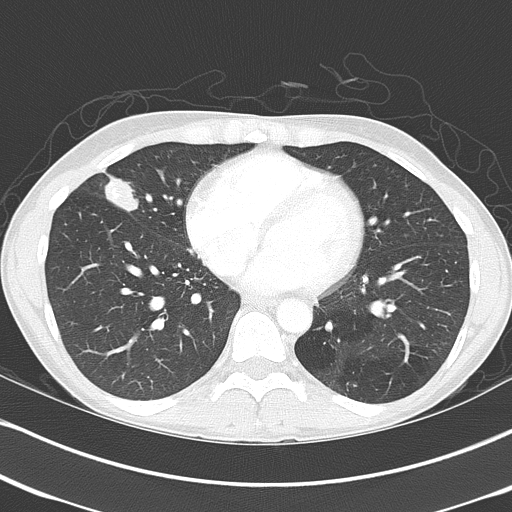
Axial chest CT slice 172 of 368 (counted from the lowest slice); tube voltage 120 kVp, convolution kernel B70f; slices 2.00 mm thick, image width 319 mm.
Pulmonary nodule, outlined by all four readers. Box on this slice left=104, top=172, right=139, bottom=212, the union of the readers' outlines on this slice; the four outlines give a longest diameter on this slice between 24.4 and 31.3 mm. Ratings across the readers, for the whole nodule: texture 5/5 (solid) from all four readers; margin from 2/5 to 5/5 (circumscribed) across the four readers; sphericity from 2/5 to 3/5 (ovoid) across the four readers; calcification split among the readers: laminated calcification (one), absent (one), popcorn calcification (one), non-central calcification (one); internal structure soft tissue from all four readers; subtlety 5/5 from all four readers; malignancy likelihood rated between 1 and 5 out of 5 by the four readers. Scale key (1–5): texture non-solid→solid, margin indistinct→circumscribed, sphericity linear→round, subtlety extremely subtle→obvious, malignancy likelihood highly unlikely→highly suspicious of cancer. Box edges are in pixels from the top-left corner of the image.